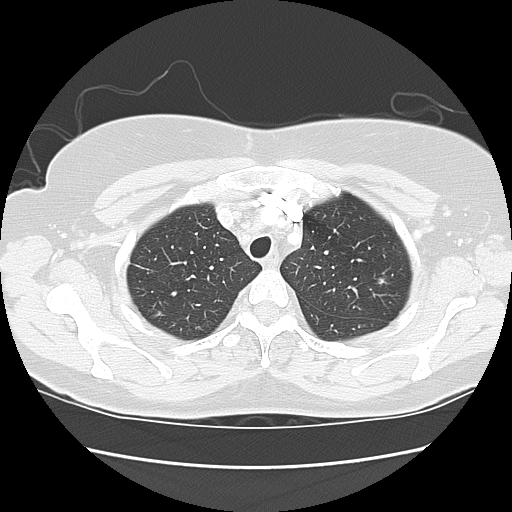
This is axial slice 108 of 130 (slice 1 is the lowest) of a chest CT; the image is 340 mm wide and the slice is 2.50 mm thick. Pulmonary nodule, outlined by one of the four readers. Box on this slice left=378, top=275, right=386, bottom=282, that reader's outline on this slice; longest diameter on this slice 7.1 mm. That reader's ratings, for the whole nodule: texture 3/5 (part-solid); margin 1/5 (indistinct); sphericity 4/5; calcification absent; internal structure soft tissue; subtlety 2/5; malignancy likelihood 3/5. Scale key (1–5): texture non-solid→solid, margin indistinct→circumscribed, sphericity linear→round, subtlety extremely subtle→obvious, malignancy likelihood highly unlikely→highly suspicious of cancer. Box edges are in pixels from the top-left corner of the image.
Tube voltage 120 kVp; convolution kernel LUNG.